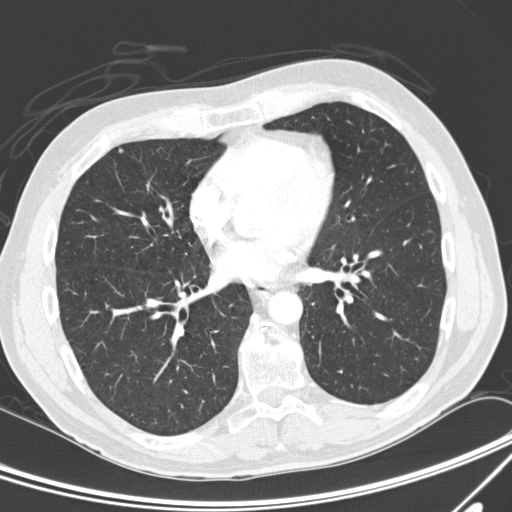
Chest CT, axial plane, 120 kVp, kernel D. Slice 116/300 from the bottom of the scan; thickness 2.00 mm; image width 347 mm.
Pulmonary nodule outlined by three of the four readers; box left=118, top=148, right=124, bottom=154 (the union of the readers' outlines on this slice); longest diameter on this slice 3.0–4.9 mm across the three outlines. Ratings across the readers, for the whole nodule: texture 5/5 (solid), all three readers agreeing; margin from 4/5 to 5/5 (circumscribed) across the three readers; sphericity from 4/5 to 5/5 (round) across the three readers; calcification absent from all three readers; internal structure soft tissue, all three readers agreeing; subtlety 4–5/5 (the readers disagree); malignancy likelihood 2–3/5 (the readers disagree). Scale key (1–5): texture non-solid→solid, margin indistinct→circumscribed, sphericity linear→round, subtlety extremely subtle→obvious, malignancy likelihood highly unlikely→highly suspicious of cancer. Box edges are in pixels from the top-left corner of the image.